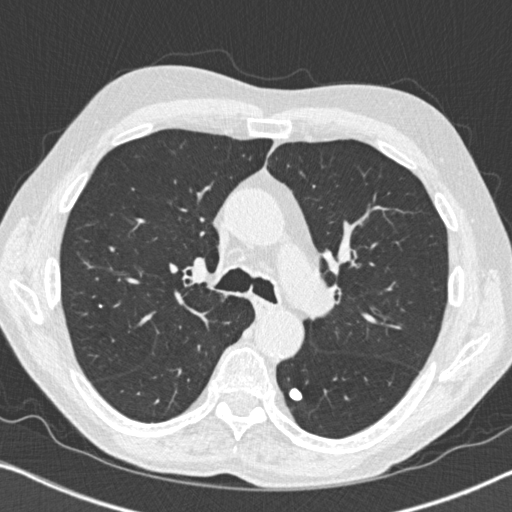
Chest CT, axial plane, 120 kVp, kernel B31f. Slice 506/764 from the bottom of the scan; thickness 1.00 mm; image width 331 mm.
Pulmonary nodule, outlined by all four readers. Box on this slice left=288, top=387, right=304, bottom=402, the union of the readers' outlines on this slice; longest diameter on this slice 10.2 mm on average over the four outlines (9.3–11.6 mm). Ratings, by the readers' most common answer with dissent counted, for the whole nodule: texture 5/5 (solid), all four readers agreeing; margin 5/5 (circumscribed), all four readers agreeing; most readers (three of four) put sphericity at 5/5 (round), others 4/5 (one); calcification solid calcification from all four readers; internal structure soft tissue from all four readers; subtlety 5/5, all four readers agreeing; malignancy likelihood 1/5, all four readers agreeing. Scale key (1–5): texture non-solid→solid, margin indistinct→circumscribed, sphericity linear→round, subtlety extremely subtle→obvious, malignancy likelihood highly unlikely→highly suspicious of cancer. Box edges are in pixels from the top-left corner of the image.